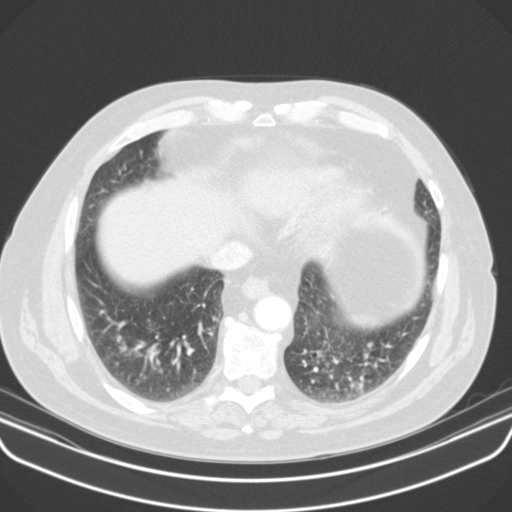
This is axial slice 43 of 107 (slice 1 is the lowest) of a chest CT; the image is 380 mm wide and the slice is 3.00 mm thick. Pulmonary nodule, outlined by two of the four readers. Box on this slice left=368, top=343, right=372, bottom=347, the union of the readers' outlines on this slice; the two outlines give a longest diameter on this slice between 3.3 and 4.2 mm. Ratings across the readers, for the whole nodule: texture from 4/5 to 5/5 (solid) across the two readers; margin from 3/5 to 4/5 across the two readers; sphericity 3/5 (ovoid) from both readers; calcification absent, both readers agreeing; internal structure soft tissue, both readers agreeing; subtlety rated between 3 and 4 out of 5 by the two readers; malignancy likelihood 2–3/5 (the readers disagree). Scale key (1–5): texture non-solid→solid, margin indistinct→circumscribed, sphericity linear→round, subtlety extremely subtle→obvious, malignancy likelihood highly unlikely→highly suspicious of cancer. Box edges are in pixels from the top-left corner of the image.
Tube voltage 130 kVp; convolution kernel B31s.